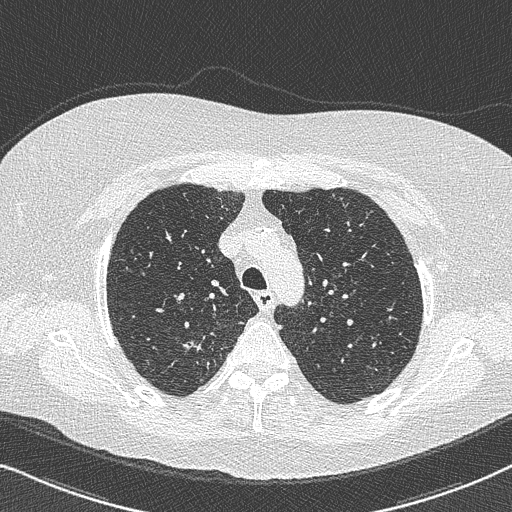
Axial slice 566 of 733 of a chest CT (slice 1 is the lowest), reconstructed with the B50f kernel at 120 kVp; 0.60 mm slice thickness and 326 mm image width.
Pulmonary nodule outlined by all four readers, two of them on this slice; box left=179, top=340, right=204, bottom=353 (the union of the readers' outlines on this slice); longest diameter on this slice 14.0 mm on average over the two outlines (11.5–16.5 mm). The readers' prevailing ratings and who disagreed, for the whole nodule: most readers (three of four) put texture at 5/5 (solid), others 4/5 (one); margin 3/5 by two of four readers; the rest gave 1/5 (indistinct) (one), 4/5 (one); sphericity 3/5 (ovoid) by two of four readers; the rest gave 2/5 (one), 5/5 (round) (one); calcification absent, all four readers agreeing; internal structure soft tissue, all four readers agreeing; subtlety 5/5 by three of four readers; the rest gave 4/5 (one); most readers (three of four) put malignancy likelihood at 4/5, others 5/5 (one). Scale key (1–5): texture non-solid→solid, margin indistinct→circumscribed, sphericity linear→round, subtlety extremely subtle→obvious, malignancy likelihood highly unlikely→highly suspicious of cancer. Box edges are in pixels from the top-left corner of the image.